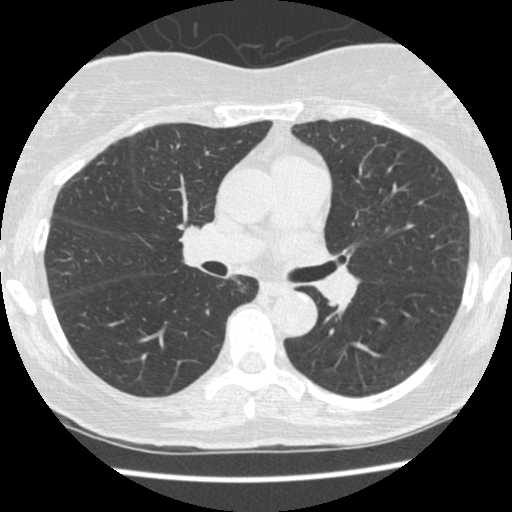
Axial chest CT slice 273 of 481 (counted from the lowest slice); tube voltage 120 kVp, convolution kernel STANDARD; slices 1.25 mm thick, image width 310 mm.
None of the four readers outlined a nodule of 3 mm or more on this slice.